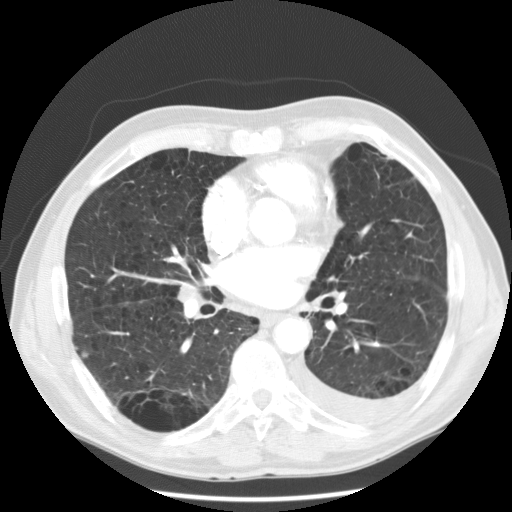
Axial slice 78 of 145 of a chest CT (slice 1 is the lowest), reconstructed with the STANDARD kernel at 120 kVp; 2.50 mm slice thickness and 380 mm image width.
Pulmonary nodule at left=81, top=352, right=88, bottom=358 (box = that reader's outline on this slice), outlined by one of the four readers; longest diameter on this slice 6.4 mm. Ratings by that reader, for the whole nodule: texture 5/5 (solid); margin 5/5 (circumscribed); sphericity 4/5; calcification absent; internal structure soft tissue; subtlety 3/5; malignancy likelihood 2/5. Scale key (1–5): texture non-solid→solid, margin indistinct→circumscribed, sphericity linear→round, subtlety extremely subtle→obvious, malignancy likelihood highly unlikely→highly suspicious of cancer. Box edges are in pixels from the top-left corner of the image.